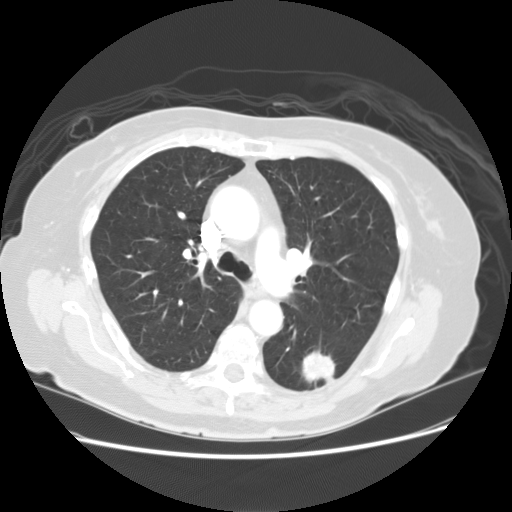
This is axial slice 92 of 133 (slice 1 is the lowest) of a chest CT; the image is 360 mm wide and the slice is 2.50 mm thick. Pulmonary nodule, outlined by all four readers. Box on this slice left=301, top=350, right=336, bottom=385, the union of the readers' outlines on this slice; the four outlines give a longest diameter on this slice between 24.5 and 25.7 mm. Ratings across the readers, for the whole nodule: texture from 4/5 to 5/5 (solid) across the four readers; margin from 2/5 to 4/5 across the four readers; sphericity from 3/5 (ovoid) to 5/5 (round) across the four readers; calcification absent from all four readers; internal structure soft tissue from all four readers; subtlety 5/5, all four readers agreeing; malignancy likelihood 4–5/5 (the readers disagree). Scale key (1–5): texture non-solid→solid, margin indistinct→circumscribed, sphericity linear→round, subtlety extremely subtle→obvious, malignancy likelihood highly unlikely→highly suspicious of cancer. Box edges are in pixels from the top-left corner of the image.
Acquired at 120 kVp and reconstructed with the STANDARD kernel.